One axial slice (98 of 143, counting up from the lowest) of a chest CT acquired at 120 kVp with the LUNG kernel; the image is 400 mm wide and the slice is 2.50 mm thick.
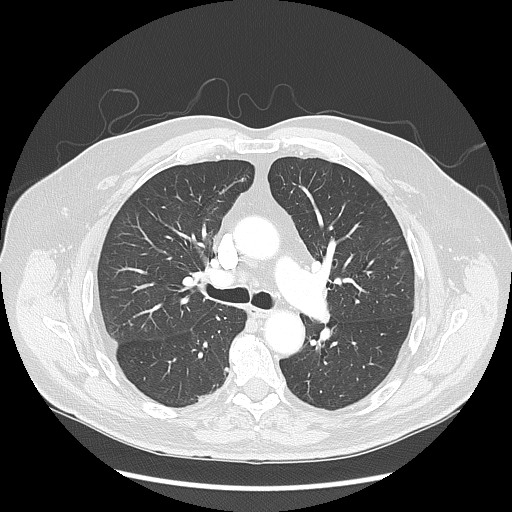
Pulmonary nodule outlined by one of the four readers; box left=225, top=367, right=229, bottom=371 (that reader's outline on this slice); longest diameter on this slice 3.5 mm. Ratings by that reader, for the whole nodule: texture 5/5 (solid); margin 5/5 (circumscribed); sphericity 5/5 (round); calcification absent; internal structure soft tissue; subtlety 2/5; malignancy likelihood 2/5. Scale key (1–5): texture non-solid→solid, margin indistinct→circumscribed, sphericity linear→round, subtlety extremely subtle→obvious, malignancy likelihood highly unlikely→highly suspicious of cancer. Box edges are in pixels from the top-left corner of the image.